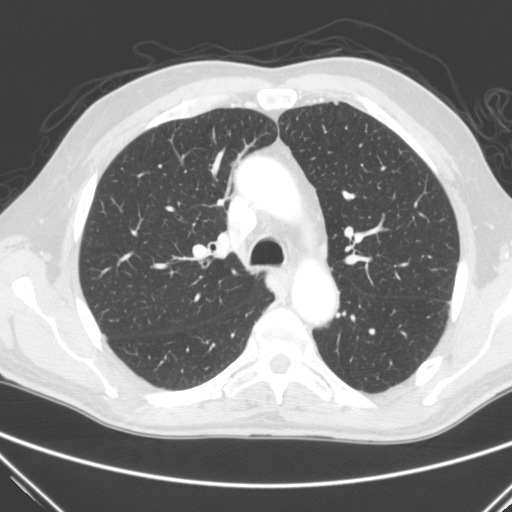
Axial chest CT slice 179 of 290 (counted from the lowest slice); 2.00 mm thick, image width 349 mm. Pulmonary nodule at left=334, top=102, right=338, bottom=105 (box = that reader's outline on this slice), outlined by one of the four readers; longest diameter on this slice 3.4 mm. Ratings by that reader, for the whole nodule: texture 5/5 (solid); margin 5/5 (circumscribed); sphericity 5/5 (round); calcification absent; internal structure soft tissue; subtlety 5/5; malignancy likelihood 3/5. Scale key (1–5): texture non-solid→solid, margin indistinct→circumscribed, sphericity linear→round, subtlety extremely subtle→obvious, malignancy likelihood highly unlikely→highly suspicious of cancer. Box edges are in pixels from the top-left corner of the image.
Scan settings: 120 kVp, C reconstruction kernel.